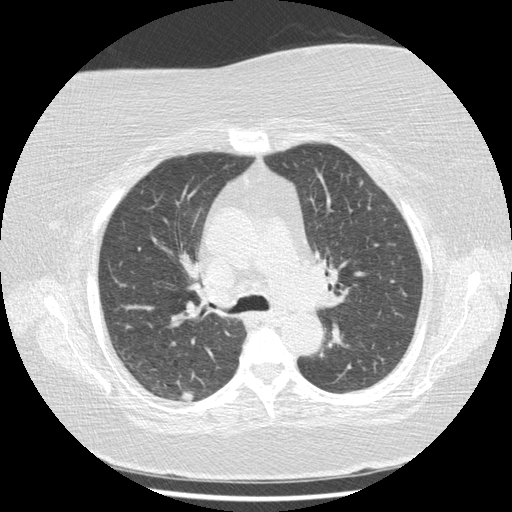
Slice 288/417 of a chest CT, counting up from the lowest; image width 360 mm, slice thickness 1.25 mm. Pulmonary nodule at left=179, top=391, right=194, bottom=402 (box = the union of the readers' outlines on this slice), outlined by all four readers; longest diameter on this slice 10.0 mm on average over the four outlines (7.9–11.6 mm). The readers' prevailing ratings and who disagreed, for the whole nodule: texture 5/5 (solid), all four readers agreeing; margin 5/5 (circumscribed) by three of four readers; the rest gave 4/5 (one); sphericity 5/5 (round) by two of four readers; the rest gave 3/5 (ovoid) (one), 4/5 (one); calcification absent, all four readers agreeing; internal structure soft tissue, all four readers agreeing; subtlety 5/5 by two of four readers; the rest gave 3/5 (one), 4/5 (one); malignancy likelihood 4/5 by two of four readers; the rest gave 2/5 (one), 3/5 (one). Scale key (1–5): texture non-solid→solid, margin indistinct→circumscribed, sphericity linear→round, subtlety extremely subtle→obvious, malignancy likelihood highly unlikely→highly suspicious of cancer. Box edges are in pixels from the top-left corner of the image.
Tube voltage 120 kVp; convolution kernel STANDARD.